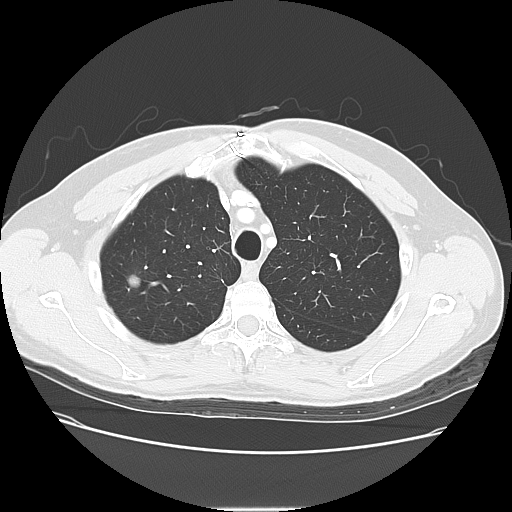
Axial slice 92 of 117 of a chest CT (slice 1 is the lowest), reconstructed with the LUNG kernel at 120 kVp; 2.50 mm slice thickness and 370 mm image width.
Pulmonary nodule at left=127, top=274, right=141, bottom=288 (box = the union of the readers' outlines on this slice), outlined by all four readers; the four outlines give a longest diameter on this slice between 10.0 and 11.3 mm. The readers' ratings, as ranges where they differ, for the whole nodule: texture 5/5 (solid), all four readers agreeing; margin from 4/5 to 5/5 (circumscribed) across the four readers; sphericity from 4/5 to 5/5 (round) across the four readers; calcification: absent (three), solid calcification (one); internal structure soft tissue, all four readers agreeing; subtlety rated between 4 and 5 out of 5 by the four readers; malignancy likelihood 1–4/5 (the readers disagree). Scale key (1–5): texture non-solid→solid, margin indistinct→circumscribed, sphericity linear→round, subtlety extremely subtle→obvious, malignancy likelihood highly unlikely→highly suspicious of cancer. Box edges are in pixels from the top-left corner of the image.